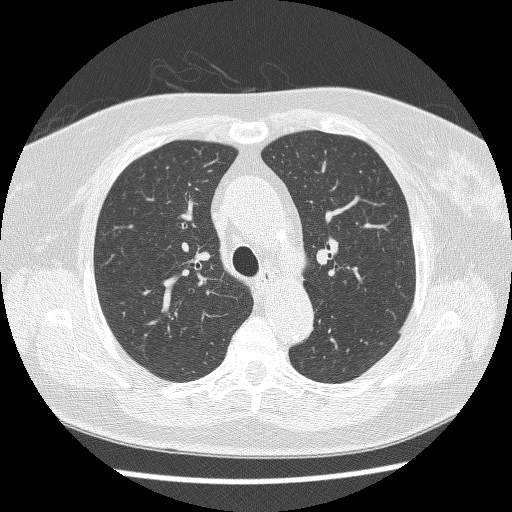
This is axial slice 174 of 229 (slice 1 is the lowest) of a chest CT; the image is 335 mm wide and the slice is 1.25 mm thick. This slice carries no reader outline of a nodule 3 mm or larger.
Acquired at 120 kVp and reconstructed with the BONE kernel.